Axial slice 218 of 278 of a chest CT (slice 1 is the lowest), reconstructed with the B40s kernel at 130 kVp; 3.00 mm slice thickness and 500 mm image width.
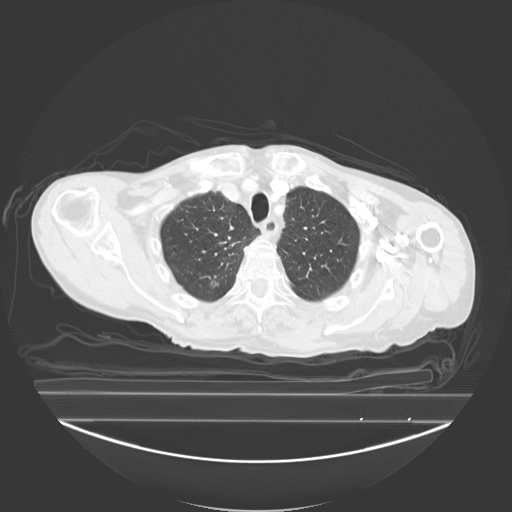
Pulmonary nodule at left=210, top=281, right=218, bottom=287 (box = the union of the readers' outlines on this slice), outlined by all four readers, three of them on this slice; the three outlines give a longest diameter on this slice between 6.6 and 8.3 mm. Ratings across the readers, for the whole nodule: texture from 4/5 to 5/5 (solid) across the four readers; margin from 2/5 to 4/5 across the four readers; sphericity from 3/5 (ovoid) to 5/5 (round) across the four readers; calcification absent from all four readers; internal structure soft tissue from all four readers; subtlety from 4/5 to 5/5 across the four readers; malignancy likelihood from 2/5 to 4/5 across the four readers. Scale key (1–5): texture non-solid→solid, margin indistinct→circumscribed, sphericity linear→round, subtlety extremely subtle→obvious, malignancy likelihood highly unlikely→highly suspicious of cancer. Box edges are in pixels from the top-left corner of the image.